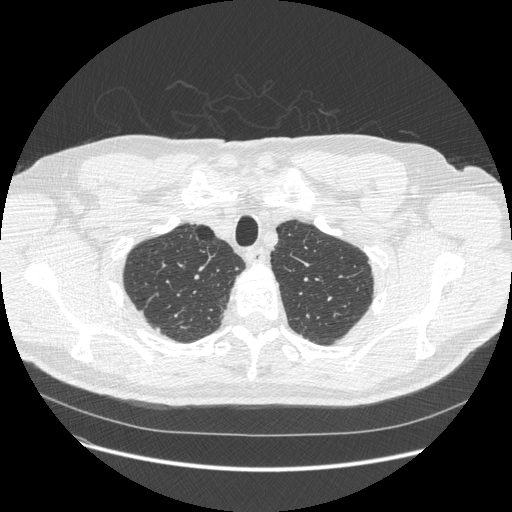
Axial slice 458 of 541 of a chest CT (slice 1 is the lowest), reconstructed with the STANDARD kernel at 120 kVp; 1.25 mm slice thickness and 400 mm image width.
Pulmonary nodule at left=155, top=327, right=160, bottom=332 (box = that reader's outline on this slice), outlined by one of the four readers; longest diameter on this slice 4.6 mm. That reader's ratings, for the whole nodule: texture 5/5 (solid); margin 5/5 (circumscribed); sphericity 4/5; calcification absent; internal structure soft tissue; subtlety 5/5; malignancy likelihood 3/5. Scale key (1–5): texture non-solid→solid, margin indistinct→circumscribed, sphericity linear→round, subtlety extremely subtle→obvious, malignancy likelihood highly unlikely→highly suspicious of cancer. Box edges are in pixels from the top-left corner of the image.